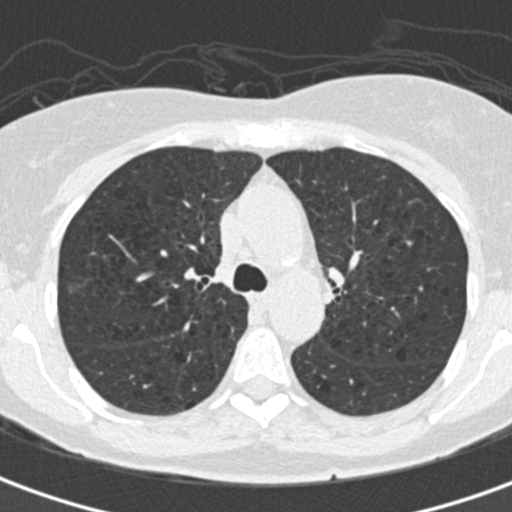
Axial chest CT slice 138 of 193 (counted from the lowest slice); 2.00 mm thick, image width 280 mm. No nodule of 3 mm or larger was outlined by any of the four readers on this slice.
Acquired at 120 kVp and reconstructed with the B30f kernel.